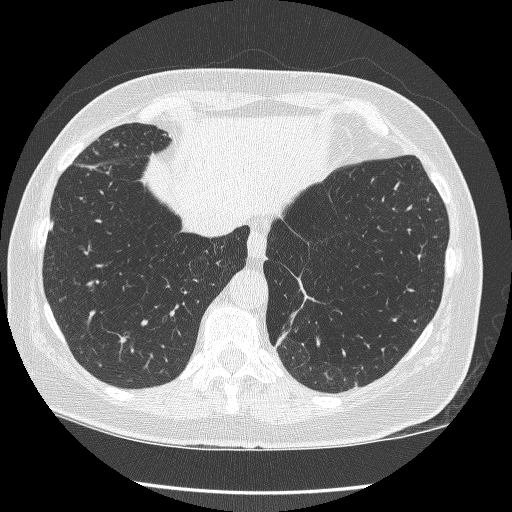
One axial slice (75 of 246, counting up from the lowest) of a chest CT acquired at 120 kVp with the BONE kernel; the image is 316 mm wide and the slice is 1.25 mm thick.
Pulmonary nodule at left=49, top=220, right=54, bottom=231 (box = that reader's outline on this slice), outlined by one of the four readers; longest diameter on this slice 7.2 mm. That reader's ratings, for the whole nodule: texture 5/5 (solid); margin 5/5 (circumscribed); sphericity 2/5; calcification absent; internal structure soft tissue; subtlety 3/5; malignancy likelihood 2/5. Scale key (1–5): texture non-solid→solid, margin indistinct→circumscribed, sphericity linear→round, subtlety extremely subtle→obvious, malignancy likelihood highly unlikely→highly suspicious of cancer. Box edges are in pixels from the top-left corner of the image.